One axial slice (96 of 133, counting up from the lowest) of a chest CT acquired at 140 kVp with the BONE kernel; the image is 285 mm wide and the slice is 2.50 mm thick.
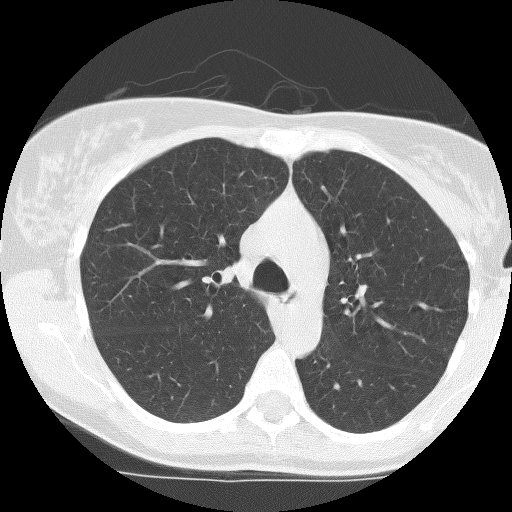
No nodule 3 mm or larger was outlined here by any reader.